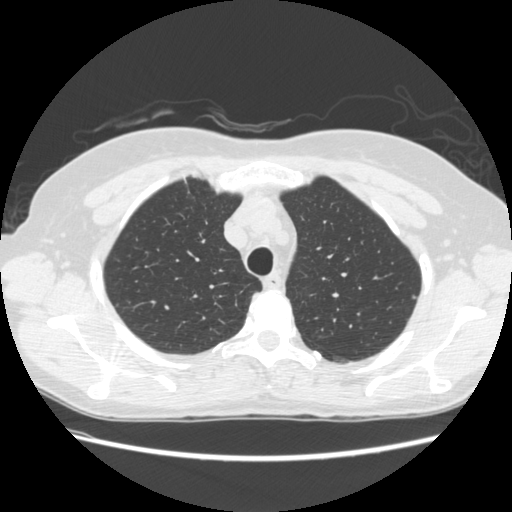
Axial chest CT slice 198 of 261 (counted from the lowest slice); tube voltage 120 kVp, convolution kernel STANDARD; slices 1.25 mm thick, image width 349 mm.
Pulmonary nodule at left=333, top=356, right=352, bottom=363 (box = the union of the readers' outlines on this slice), outlined by two of the four readers; longest diameter on this slice 11.4 mm on average over the two outlines (9.3–13.6 mm). The readers' prevailing ratings and who disagreed, for the whole nodule: texture split among the readers: 1/5 (non-solid) (one), 2/5 (one); margin split among the readers: 1/5 (indistinct) (one), 2/5 (one); sphericity split among the readers: 3/5 (ovoid) (one), 5/5 (round) (one); calcification absent from both readers; internal structure soft tissue from both readers; subtlety split among the readers: 1/5 (one), 2/5 (one); malignancy likelihood split among the readers: 4/5 (one), 5/5 (one). Scale key (1–5): texture non-solid→solid, margin indistinct→circumscribed, sphericity linear→round, subtlety extremely subtle→obvious, malignancy likelihood highly unlikely→highly suspicious of cancer. Box edges are in pixels from the top-left corner of the image.